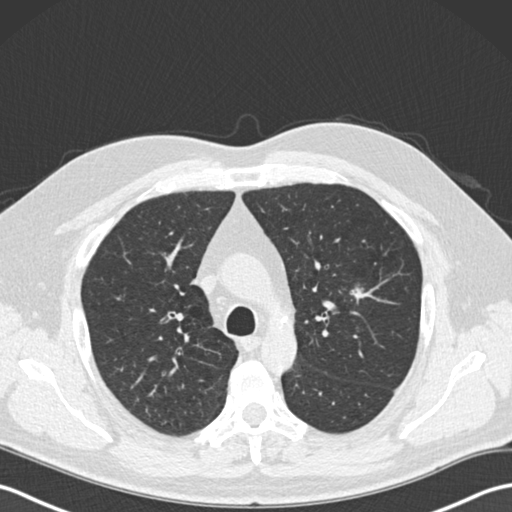
One axial slice (134 of 191, counting up from the lowest) of a chest CT acquired at 120 kVp with the B30f kernel; the image is 350 mm wide and the slice is 2.00 mm thick.
Pulmonary nodule at left=348, top=286, right=365, bottom=297 (box = the union of the readers' outlines on this slice), outlined by all four readers; median longest diameter on this slice 9.0 mm (readers' outlines 7.3–12.1 mm). Median ratings and the readers' spread, for the whole nodule: texture 5/5 (solid), all four readers agreeing; margin 4.5/5 at the median of four readers, spread 3/5 to 5/5 (circumscribed); sphericity 3.5/5 at the median of four readers, spread 3/5 (ovoid) to 4/5; calcification absent from all four readers; internal structure soft tissue, all four readers agreeing; subtlety 5/5 from all four readers; median malignancy likelihood 5/5 (readers ranged 4–5). Scale key (1–5): texture non-solid→solid, margin indistinct→circumscribed, sphericity linear→round, subtlety extremely subtle→obvious, malignancy likelihood highly unlikely→highly suspicious of cancer. Box edges are in pixels from the top-left corner of the image.